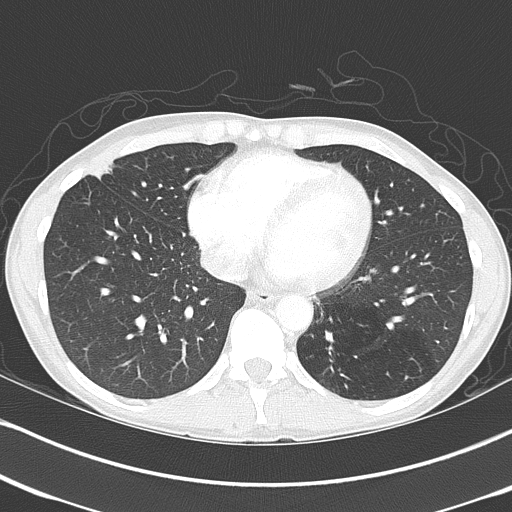
This is axial slice 158 of 368 (slice 1 is the lowest) of a chest CT; the image is 319 mm wide and the slice is 2.00 mm thick. Pulmonary nodule, outlined by all four readers, one of them on this slice. Box on this slice left=91, top=162, right=112, bottom=179, the one reader's outline on this slice; longest diameter on this slice 14.2 mm. Median ratings and the readers' spread, for the whole nodule: texture 5/5 (solid), all four readers agreeing; median margin 4/5 (readers ranged 2/5 to 5/5 (circumscribed)); sphericity 3/5 (ovoid) at the median of four readers, spread 2/5 to 3/5 (ovoid); calcification split among the readers: laminated calcification (one), absent (one), popcorn calcification (one), non-central calcification (one); internal structure soft tissue from all four readers; subtlety 5/5, all four readers agreeing; malignancy likelihood 3/5 at the median of four readers, spread 1–5. Scale key (1–5): texture non-solid→solid, margin indistinct→circumscribed, sphericity linear→round, subtlety extremely subtle→obvious, malignancy likelihood highly unlikely→highly suspicious of cancer. Box edges are in pixels from the top-left corner of the image.
Scan settings: 120 kVp, B70f reconstruction kernel.